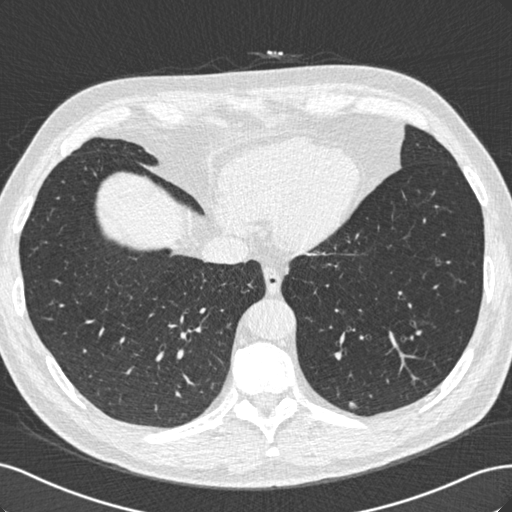
One axial slice (218 of 529, counting up from the lowest) of a chest CT acquired at 120 kVp with the B30f kernel; the image is 360 mm wide and the slice is 0.75 mm thick.
Two pulmonary nodules are outlined on this slice; from the image's left to its right: (1) Pulmonary nodule at left=350, top=403, right=356, bottom=407 (box = that reader's outline on this slice), outlined by one of the four readers; longest diameter on this slice 5.1 mm. Ratings by that reader, for the whole nodule: texture 4/5; margin 4/5; sphericity 3/5 (ovoid); calcification absent; internal structure soft tissue; subtlety 5/5; malignancy likelihood 3/5. (2) Pulmonary nodule outlined by one of the four readers; box left=349, top=402, right=357, bottom=408 (that reader's outline on this slice); longest diameter on this slice 6.6 mm. Ratings by that reader, for the whole nodule: texture 5/5 (solid); margin 4/5; sphericity 3/5 (ovoid); calcification absent; internal structure soft tissue; subtlety 3/5; malignancy likelihood 3/5. Scale key (1–5): texture non-solid→solid, margin indistinct→circumscribed, sphericity linear→round, subtlety extremely subtle→obvious, malignancy likelihood highly unlikely→highly suspicious of cancer. Box edges are in pixels from the top-left corner of the image.